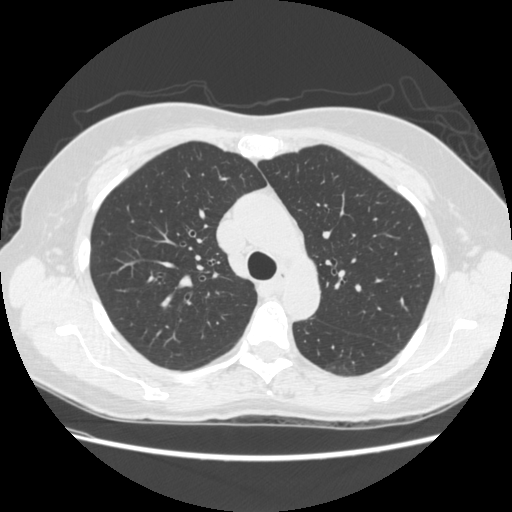
Axial slice 175 of 261 of a chest CT (slice 1 is the lowest), reconstructed with the STANDARD kernel at 120 kVp; 1.25 mm slice thickness and 349 mm image width.
Pulmonary nodule outlined by two of the four readers, one of them on this slice; box left=328, top=361, right=352, bottom=375 (the one reader's outline on this slice); longest diameter on this slice 16.9 mm. Ratings, by the readers' most common answer with dissent counted, for the whole nodule: texture split among the readers: 1/5 (non-solid) (one), 2/5 (one); margin split among the readers: 1/5 (indistinct) (one), 2/5 (one); sphericity split among the readers: 3/5 (ovoid) (one), 5/5 (round) (one); calcification absent, both readers agreeing; internal structure soft tissue from both readers; subtlety split among the readers: 1/5 (one), 2/5 (one); malignancy likelihood split among the readers: 4/5 (one), 5/5 (one). Scale key (1–5): texture non-solid→solid, margin indistinct→circumscribed, sphericity linear→round, subtlety extremely subtle→obvious, malignancy likelihood highly unlikely→highly suspicious of cancer. Box edges are in pixels from the top-left corner of the image.